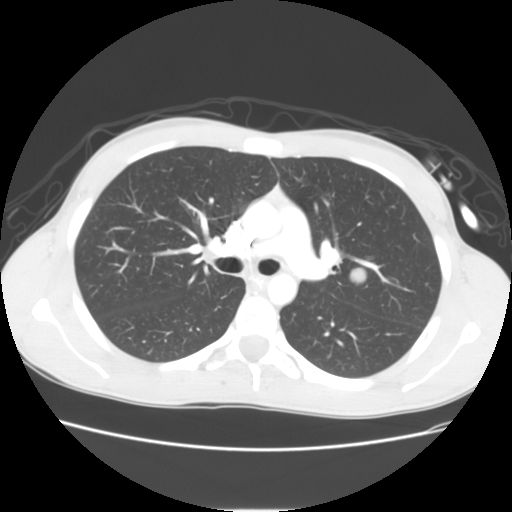
Axial chest CT slice 73 of 114 (counted from the lowest slice); tube voltage 120 kVp, convolution kernel STANDARD; slices 2.50 mm thick, image width 340 mm.
Pulmonary nodule at left=348, top=268, right=367, bottom=286 (box = the union of the readers' outlines on this slice), outlined by all four readers; median longest diameter on this slice 12.2 mm (readers' outlines 10.4–13.7 mm). Ratings, median across the readers with their spread, for the whole nodule: texture 5/5 (solid) at the median of four readers, spread 4/5 to 5/5 (solid); median margin 4.5/5 (readers ranged 4/5 to 5/5 (circumscribed)); sphericity 4/5 at the median of four readers, spread 3/5 (ovoid) to 5/5 (round); calcification absent from all four readers; internal structure soft tissue from all four readers; median subtlety 5/5 (readers ranged 3–5); median malignancy likelihood 3.5/5 (readers ranged 2–5). Scale key (1–5): texture non-solid→solid, margin indistinct→circumscribed, sphericity linear→round, subtlety extremely subtle→obvious, malignancy likelihood highly unlikely→highly suspicious of cancer. Box edges are in pixels from the top-left corner of the image.